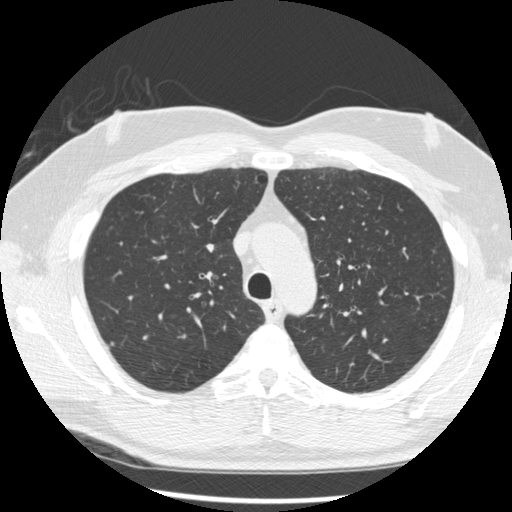
Axial slice 346 of 522 of a chest CT (slice 1 is the lowest), reconstructed with the STANDARD kernel at 120 kVp; 1.25 mm slice thickness and 360 mm image width.
Pulmonary nodule outlined by one of the four readers; box left=109, top=341, right=115, bottom=346 (that reader's outline on this slice); longest diameter on this slice 4.7 mm. That reader's ratings, for the whole nodule: texture 5/5 (solid); margin 5/5 (circumscribed); sphericity 4/5; calcification absent; internal structure soft tissue; subtlety 4/5; malignancy likelihood 3/5. Scale key (1–5): texture non-solid→solid, margin indistinct→circumscribed, sphericity linear→round, subtlety extremely subtle→obvious, malignancy likelihood highly unlikely→highly suspicious of cancer. Box edges are in pixels from the top-left corner of the image.